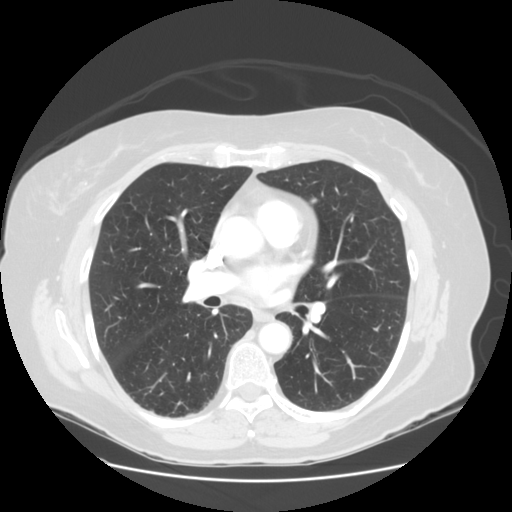
Chest CT, axial plane, 120 kVp, kernel STANDARD. Slice 71/128 from the bottom of the scan; thickness 2.50 mm; image width 380 mm.
Pulmonary nodule outlined by all four readers; box left=310, top=197, right=318, bottom=204 (the union of the readers' outlines on this slice); longest diameter on this slice 5.2–6.3 mm across the four outlines. Ratings across the readers, for the whole nodule: texture from 4/5 to 5/5 (solid) across the four readers; margin from 4/5 to 5/5 (circumscribed) across the four readers; sphericity from 3/5 (ovoid) to 5/5 (round) across the four readers; calcification absent from all four readers; internal structure soft tissue from all four readers; subtlety 3–4/5 (the readers disagree); malignancy likelihood from 2/5 to 4/5 across the four readers. Scale key (1–5): texture non-solid→solid, margin indistinct→circumscribed, sphericity linear→round, subtlety extremely subtle→obvious, malignancy likelihood highly unlikely→highly suspicious of cancer. Box edges are in pixels from the top-left corner of the image.